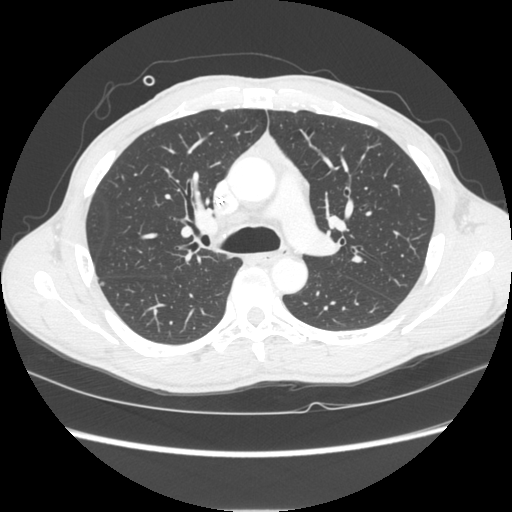
Slice 169/261 of a chest CT, counting up from the lowest; image width 350 mm, slice thickness 1.25 mm. Pulmonary nodule at left=101, top=282, right=104, bottom=286 (box = the union of the readers' outlines on this slice), outlined by two of the four readers; longest diameter on this slice 2.9–3.4 mm across the two outlines. Ratings across the readers, for the whole nodule: texture 5/5 (solid), both readers agreeing; margin 5/5 (circumscribed) from both readers; sphericity from 3/5 (ovoid) to 4/5 across the two readers; calcification absent, both readers agreeing; internal structure soft tissue, both readers agreeing; subtlety 3–4/5 (the readers disagree); malignancy likelihood from 2/5 to 3/5 across the two readers. Scale key (1–5): texture non-solid→solid, margin indistinct→circumscribed, sphericity linear→round, subtlety extremely subtle→obvious, malignancy likelihood highly unlikely→highly suspicious of cancer. Box edges are in pixels from the top-left corner of the image.
Tube voltage 120 kVp; convolution kernel STANDARD.